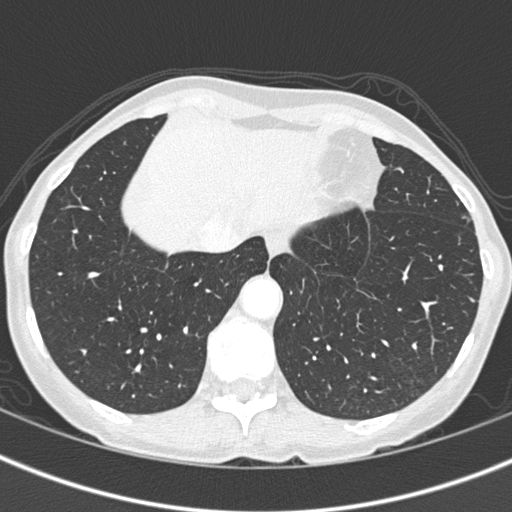
Axial chest CT slice 133 of 375 (counted from the lowest slice); tube voltage 120 kVp, convolution kernel B45f; slices 1.00 mm thick, image width 300 mm.
Pulmonary nodule, outlined by one of the four readers. Box on this slice left=468, top=297, right=475, bottom=303, that reader's outline on this slice; longest diameter on this slice 4.7 mm. Ratings by that reader, for the whole nodule: texture 5/5 (solid); margin 4/5; sphericity 4/5; calcification absent; internal structure soft tissue; subtlety 3/5; malignancy likelihood 4/5. Scale key (1–5): texture non-solid→solid, margin indistinct→circumscribed, sphericity linear→round, subtlety extremely subtle→obvious, malignancy likelihood highly unlikely→highly suspicious of cancer. Box edges are in pixels from the top-left corner of the image.